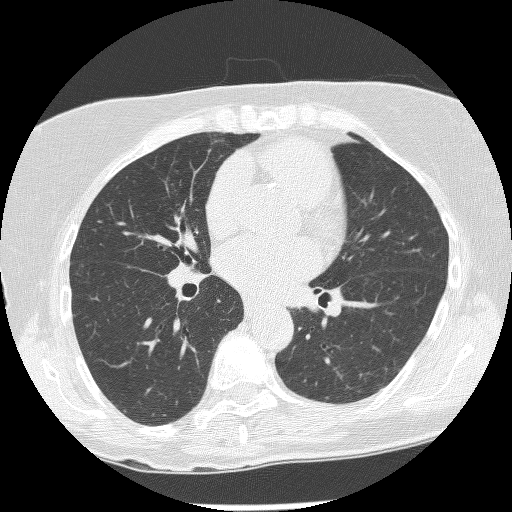
Chest CT, axial plane, 120 kVp, kernel BONE. Slice 132/239 from the bottom of the scan; thickness 1.25 mm; image width 300 mm.
None of the four readers outlined a nodule of 3 mm or more on this slice.